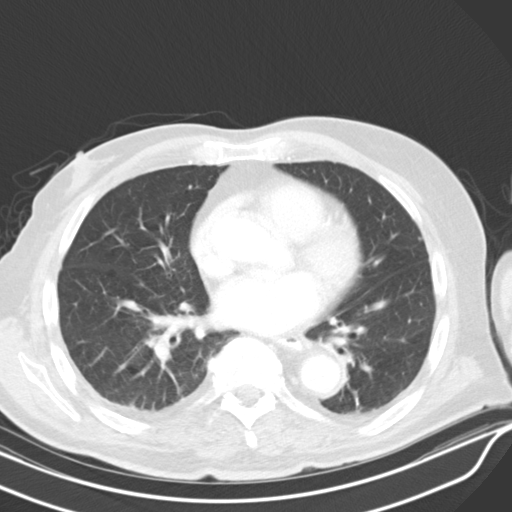
Chest CT, axial plane, 130 kVp, kernel B30s. Slice 230/319 from the bottom of the scan; thickness 4.00 mm; image width 373 mm.
Two pulmonary nodules are outlined on this slice; from the image's left to its right: (1) Pulmonary nodule at left=327, top=316, right=337, bottom=325 (box = that reader's outline on this slice), outlined by one of the four readers; longest diameter on this slice 7.8 mm. Ratings by that reader, for the whole nodule: texture 4/5; margin 2/5; sphericity 2/5; calcification absent; internal structure soft tissue; subtlety 3/5; malignancy likelihood 3/5. (2) Pulmonary nodule, outlined by one of the four readers. Box on this slice left=417, top=236, right=422, bottom=242, that reader's outline on this slice; longest diameter on this slice 4.9 mm. Ratings by that reader, for the whole nodule: texture 3/5 (part-solid); margin 3/5; sphericity 2/5; calcification absent; internal structure soft tissue; subtlety 3/5; malignancy likelihood 1/5. Scale key (1–5): texture non-solid→solid, margin indistinct→circumscribed, sphericity linear→round, subtlety extremely subtle→obvious, malignancy likelihood highly unlikely→highly suspicious of cancer. Box edges are in pixels from the top-left corner of the image.